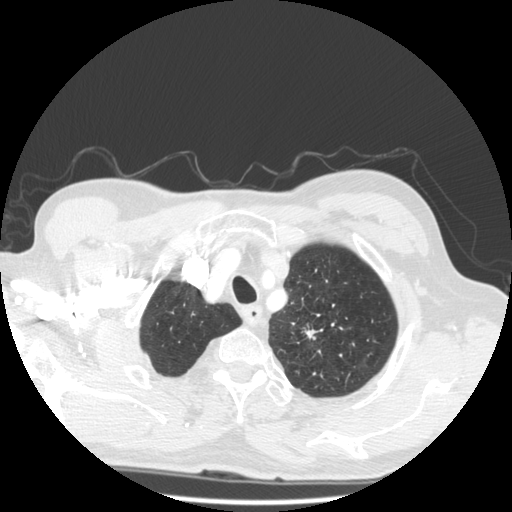
Axial slice 444 of 501 of a chest CT (slice 1 is the lowest), reconstructed with the STANDARD kernel at 140 kVp; 1.25 mm slice thickness and 360 mm image width.
Pulmonary nodule, outlined by three of the four readers. Box on this slice left=303, top=327, right=323, bottom=339, the union of the readers' outlines on this slice; longest diameter on this slice 9.7 mm on average over the three outlines (7.1–14.3 mm). The readers' prevailing ratings and who disagreed, for the whole nodule: most readers (two of three) put texture at 5/5 (solid), others 4/5 (one); margin split among the readers: 1/5 (indistinct) (one), 3/5 (one), 5/5 (circumscribed) (one); sphericity split among the readers: 2/5 (one), 3/5 (ovoid) (one), 5/5 (round) (one); calcification absent from all three readers; internal structure soft tissue from all three readers; subtlety 5/5 from all three readers; most readers (two of three) put malignancy likelihood at 5/5, others 4/5 (one). Scale key (1–5): texture non-solid→solid, margin indistinct→circumscribed, sphericity linear→round, subtlety extremely subtle→obvious, malignancy likelihood highly unlikely→highly suspicious of cancer. Box edges are in pixels from the top-left corner of the image.